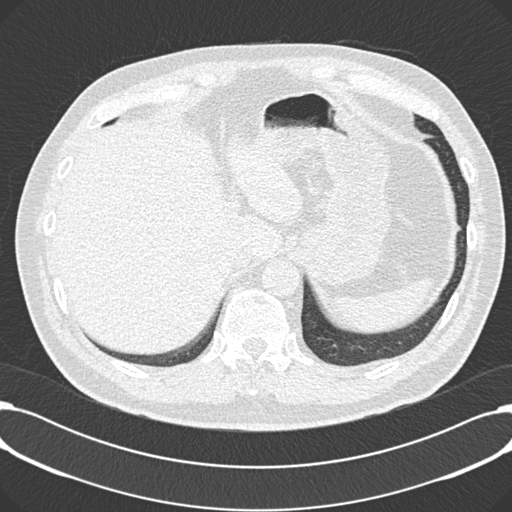
Axial chest CT slice 40 of 195 (counted from the lowest slice); 2.00 mm thick, image width 370 mm. Pulmonary nodule outlined by all four readers; box left=455, top=224, right=461, bottom=232 (the union of the readers' outlines on this slice); longest diameter on this slice 3.9–5.6 mm across the four outlines. Ratings across the readers, for the whole nodule: texture 5/5 (solid) from all four readers; margin from 4/5 to 5/5 (circumscribed) across the four readers; sphericity from 3/5 (ovoid) to 4/5 across the four readers; calcification absent, all four readers agreeing; internal structure soft tissue, all four readers agreeing; subtlety from 4/5 to 5/5 across the four readers; malignancy likelihood 2–3/5 (the readers disagree). Scale key (1–5): texture non-solid→solid, margin indistinct→circumscribed, sphericity linear→round, subtlety extremely subtle→obvious, malignancy likelihood highly unlikely→highly suspicious of cancer. Box edges are in pixels from the top-left corner of the image.
Tube voltage 120 kVp; convolution kernel B30f.